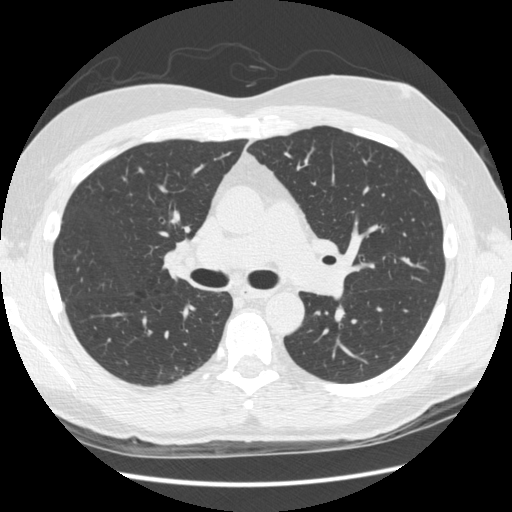
Axial slice 304 of 509 of a chest CT (slice 1 is the lowest), reconstructed with the STANDARD kernel at 120 kVp; 1.25 mm slice thickness and 360 mm image width.
No nodule 3 mm or larger was outlined here by any reader.